Axial slice 183 of 375 of a chest CT (slice 1 is the lowest), reconstructed with the B45f kernel at 120 kVp; 1.00 mm slice thickness and 300 mm image width.
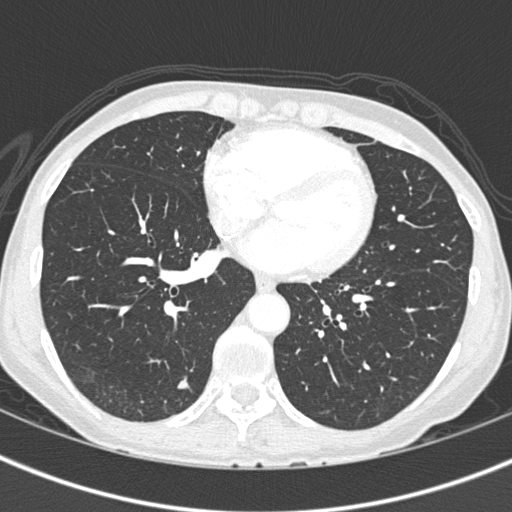
Pulmonary nodule, outlined by all four readers. Box on this slice left=175, top=376, right=189, bottom=390, the union of the readers' outlines on this slice; the four outlines give a longest diameter on this slice between 7.2 and 8.9 mm. The readers' ratings, as ranges where they differ, for the whole nodule: texture 5/5 (solid), all four readers agreeing; margin from 4/5 to 5/5 (circumscribed) across the four readers; sphericity from 3/5 (ovoid) to 5/5 (round) across the four readers; calcification absent from all four readers; internal structure soft tissue from all four readers; subtlety rated between 3 and 5 out of 5 by the four readers; malignancy likelihood rated between 3 and 4 out of 5 by the four readers. Scale key (1–5): texture non-solid→solid, margin indistinct→circumscribed, sphericity linear→round, subtlety extremely subtle→obvious, malignancy likelihood highly unlikely→highly suspicious of cancer. Box edges are in pixels from the top-left corner of the image.